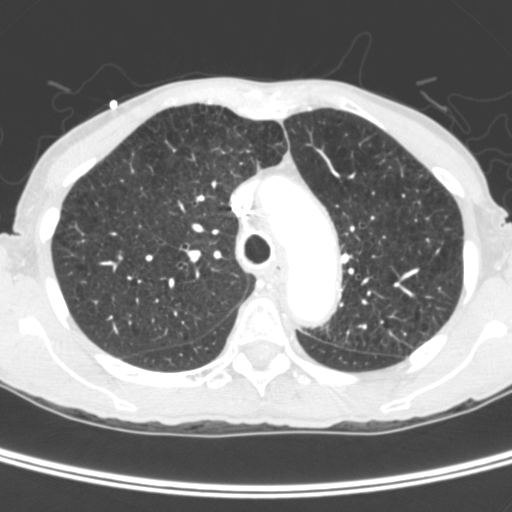
Chest CT, axial plane, 120 kVp, kernel C. Slice 280/400 from the bottom of the scan; thickness 1.50 mm; image width 270 mm.
Pulmonary nodule outlined by one of the four readers; box left=117, top=251, right=122, bottom=260 (that reader's outline on this slice); longest diameter on this slice 5.0 mm. That reader's ratings, for the whole nodule: texture 5/5 (solid); margin 4/5; sphericity 4/5; calcification absent; internal structure soft tissue; subtlety 4/5; malignancy likelihood 3/5. Scale key (1–5): texture non-solid→solid, margin indistinct→circumscribed, sphericity linear→round, subtlety extremely subtle→obvious, malignancy likelihood highly unlikely→highly suspicious of cancer. Box edges are in pixels from the top-left corner of the image.